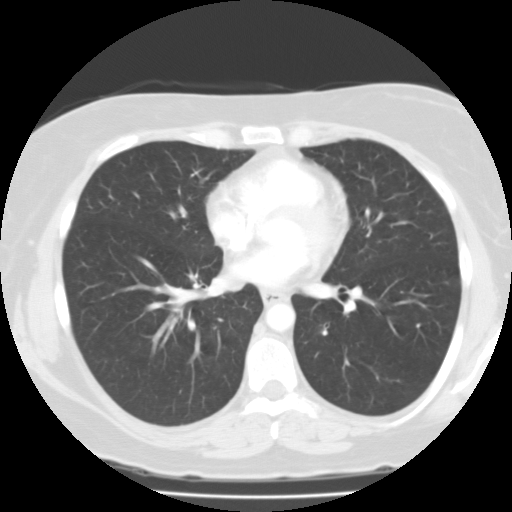
Axial chest CT slice 56 of 112 (counted from the lowest slice); 3.00 mm thick, image width 337 mm. Pulmonary nodule, outlined by one of the four readers. Box on this slice left=318, top=325, right=321, bottom=329, that reader's outline on this slice; longest diameter on this slice 3.3 mm. Ratings by that reader, for the whole nodule: texture 1/5 (non-solid); margin 1/5 (indistinct); sphericity 4/5; calcification absent; internal structure fluid; subtlety 3/5; malignancy likelihood 3/5. Scale key (1–5): texture non-solid→solid, margin indistinct→circumscribed, sphericity linear→round, subtlety extremely subtle→obvious, malignancy likelihood highly unlikely→highly suspicious of cancer. Box edges are in pixels from the top-left corner of the image.
Tube voltage 135 kVp; convolution kernel FC01.